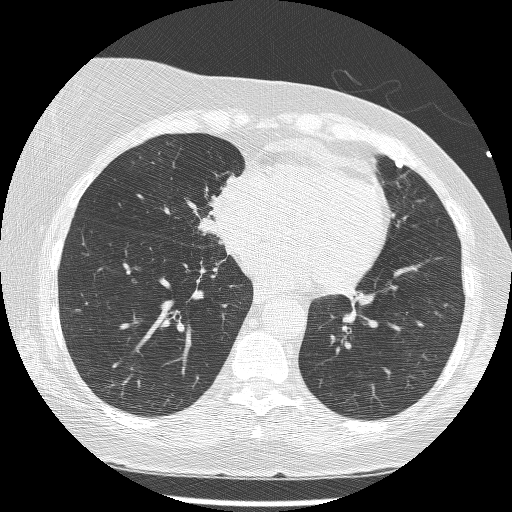
One axial slice (68 of 209, counting up from the lowest) of a chest CT acquired at 120 kVp with the BONE kernel; the image is 316 mm wide and the slice is 1.25 mm thick.
Two pulmonary nodules on this slice, listed from the image's left to its right. (1) Pulmonary nodule, outlined by three of the four readers. Box on this slice left=198, top=216, right=222, bottom=238, the union of the readers' outlines on this slice; the three outlines give a longest diameter on this slice between 12.3 and 17.5 mm. The readers' ratings, as ranges where they differ, for the whole nodule: texture 5/5 (solid), all three readers agreeing; margin from 4/5 to 5/5 (circumscribed) across the three readers; sphericity from 3/5 (ovoid) to 4/5 across the three readers; calcification absent, all three readers agreeing; internal structure soft tissue, all three readers agreeing; subtlety 5/5, all three readers agreeing; malignancy likelihood 5/5, all three readers agreeing. (2) Pulmonary nodule, outlined by three of the four readers. Box on this slice left=395, top=160, right=402, bottom=168, the union of the readers' outlines on this slice; longest diameter on this slice 5.0–6.2 mm across the three outlines. Ratings across the readers, for the whole nodule: texture 5/5 (solid) from all three readers; margin 5/5 (circumscribed), all three readers agreeing; sphericity from 3/5 (ovoid) to 4/5 across the three readers; calcification: solid calcification (two), absent (one); internal structure soft tissue from all three readers; subtlety rated between 3 and 5 out of 5 by the three readers; malignancy likelihood from 1/5 to 2/5 across the three readers. Scale key (1–5): texture non-solid→solid, margin indistinct→circumscribed, sphericity linear→round, subtlety extremely subtle→obvious, malignancy likelihood highly unlikely→highly suspicious of cancer. Box edges are in pixels from the top-left corner of the image.